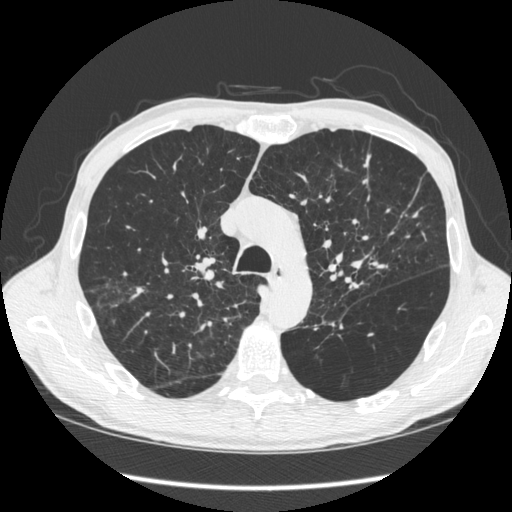
Axial slice 409 of 583 of a chest CT (slice 1 is the lowest), reconstructed with the STANDARD kernel at 120 kVp; 1.25 mm slice thickness and 360 mm image width.
Pulmonary nodule, outlined by two of the four readers. Box on this slice left=412, top=212, right=418, bottom=219, the union of the readers' outlines on this slice; median longest diameter on this slice 5.1 mm (readers' outlines 5.1 mm). Median ratings and the readers' spread, for the whole nodule: texture 5/5 (solid), both readers agreeing; margin 5/5 (circumscribed) from both readers; sphericity 3.5/5 at the median of two readers, spread 3/5 (ovoid) to 4/5; calcification absent, both readers agreeing; internal structure soft tissue from both readers; median subtlety 3/5 (readers ranged 2–4); malignancy likelihood 3/5, both readers agreeing. Scale key (1–5): texture non-solid→solid, margin indistinct→circumscribed, sphericity linear→round, subtlety extremely subtle→obvious, malignancy likelihood highly unlikely→highly suspicious of cancer. Box edges are in pixels from the top-left corner of the image.